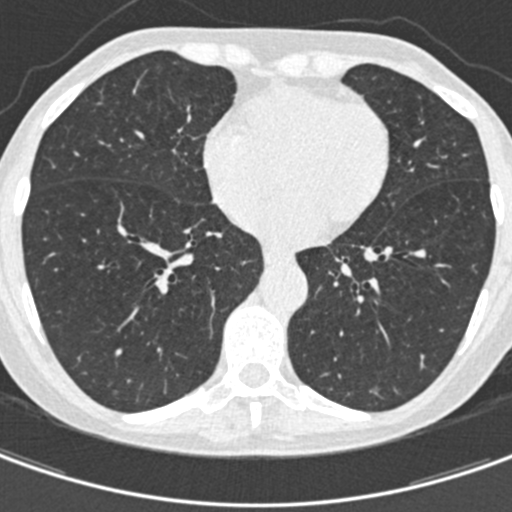
Axial slice 179 of 429 of a chest CT (slice 1 is the lowest), reconstructed with the B30f kernel at 120 kVp; 0.75 mm slice thickness and 275 mm image width.
Pulmonary nodule at left=372, top=386, right=380, bottom=393 (box = the union of the readers' outlines on this slice), outlined by two of the four readers; median longest diameter on this slice 3.5 mm (readers' outlines 2.4–4.6 mm). Median ratings and the readers' spread, for the whole nodule: texture 4/5 at the median of two readers, spread 3/5 (part-solid) to 5/5 (solid); margin 4/5 at the median of two readers, spread 3/5 to 5/5 (circumscribed); sphericity 4.5/5 at the median of two readers, spread 4/5 to 5/5 (round); calcification absent from both readers; internal structure soft tissue, both readers agreeing; subtlety 3.5/5 at the median of two readers, spread 3–4; median malignancy likelihood 2.5/5 (readers ranged 2–3). Scale key (1–5): texture non-solid→solid, margin indistinct→circumscribed, sphericity linear→round, subtlety extremely subtle→obvious, malignancy likelihood highly unlikely→highly suspicious of cancer. Box edges are in pixels from the top-left corner of the image.